Axial slice 165 of 290 of a chest CT (slice 1 is the lowest), reconstructed with the B kernel at 120 kVp; 2.00 mm slice thickness and 327 mm image width.
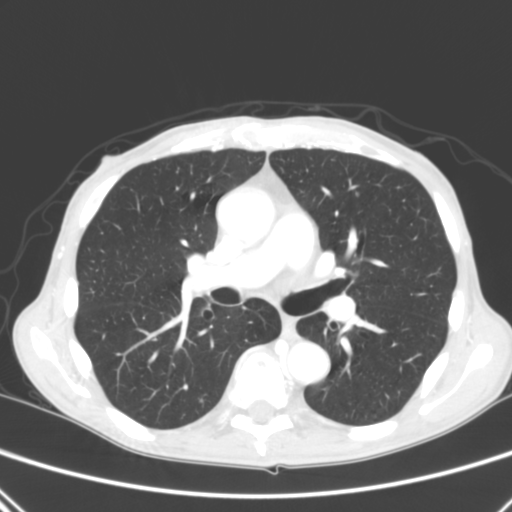
Two pulmonary nodules are outlined on this slice; from the image's left to its right: (1) Pulmonary nodule at left=200, top=399, right=202, bottom=402 (box = the union of the readers' outlines on this slice), outlined by three of the four readers, two of them on this slice; longest diameter on this slice 1.8–2.3 mm across the two outlines. The readers' ratings, as ranges where they differ, for the whole nodule: texture from 3/5 (part-solid) to 5/5 (solid) across the three readers; margin from 2/5 to 4/5 across the three readers; sphericity from 2/5 to 4/5 across the three readers; calcification absent from all three readers; internal structure soft tissue, all three readers agreeing; subtlety 2–4/5 (the readers disagree); malignancy likelihood 2–4/5 (the readers disagree). (2) Pulmonary nodule, outlined by one of the four readers. Box on this slice left=355, top=192, right=359, bottom=196, that reader's outline on this slice; longest diameter on this slice 3.2 mm. That reader's ratings, for the whole nodule: texture 5/5 (solid); margin 5/5 (circumscribed); sphericity 4/5; calcification absent; internal structure soft tissue; subtlety 5/5; malignancy likelihood 3/5. Scale key (1–5): texture non-solid→solid, margin indistinct→circumscribed, sphericity linear→round, subtlety extremely subtle→obvious, malignancy likelihood highly unlikely→highly suspicious of cancer. Box edges are in pixels from the top-left corner of the image.